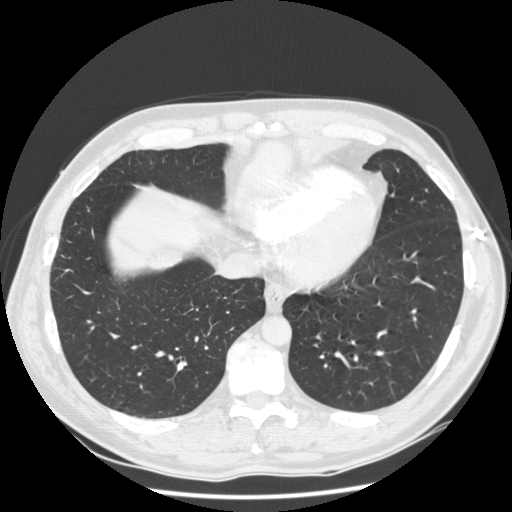
Axial slice 66 of 238 of a chest CT (slice 1 is the lowest), reconstructed with the STANDARD kernel at 120 kVp; 1.25 mm slice thickness and 380 mm image width.
Pulmonary nodule at left=146, top=247, right=190, bottom=273 (box = the union of the readers' outlines on this slice), outlined by three of the four readers; longest diameter on this slice 28.8 mm on average over the three outlines (24.7–34.5 mm). Ratings, by the readers' most common answer with dissent counted, for the whole nodule: texture 5/5 (solid) from all three readers; margin split among the readers: 2/5 (one), 3/5 (one), 4/5 (one); sphericity 3/5 (ovoid), all three readers agreeing; calcification absent, all three readers agreeing; internal structure soft tissue from all three readers; subtlety split among the readers: 3/5 (one), 4/5 (one), 5/5 (one); malignancy likelihood split among the readers: 2/5 (one), 3/5 (one), 4/5 (one). Scale key (1–5): texture non-solid→solid, margin indistinct→circumscribed, sphericity linear→round, subtlety extremely subtle→obvious, malignancy likelihood highly unlikely→highly suspicious of cancer. Box edges are in pixels from the top-left corner of the image.